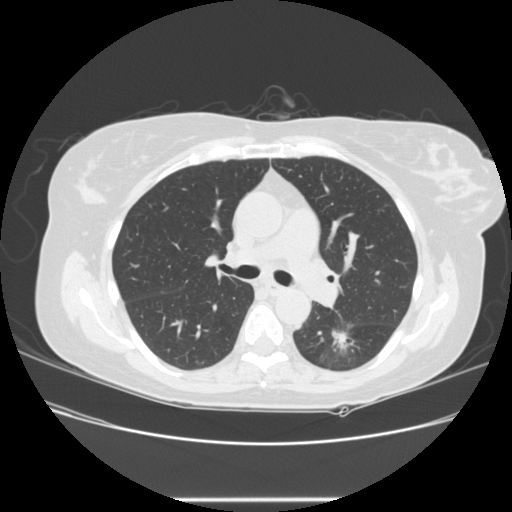
One axial slice (156 of 245, counting up from the lowest) of a chest CT acquired at 120 kVp with the STANDARD kernel; the image is 374 mm wide and the slice is 1.25 mm thick.
Pulmonary nodule at left=329, top=323, right=357, bottom=358 (box = the union of the readers' outlines on this slice), outlined by all four readers; median longest diameter on this slice 18.4 mm (readers' outlines 12.8–25.8 mm). Ratings, median across the readers with their spread, for the whole nodule: texture 5/5 (solid) from all four readers; median margin 3.5/5 (readers ranged 1/5 (indistinct) to 4/5); median sphericity 2.5/5 (readers ranged 2/5 to 4/5); calcification absent, all four readers agreeing; internal structure soft tissue from all four readers; subtlety 5/5 from all four readers; median malignancy likelihood 5/5 (readers ranged 4–5). Scale key (1–5): texture non-solid→solid, margin indistinct→circumscribed, sphericity linear→round, subtlety extremely subtle→obvious, malignancy likelihood highly unlikely→highly suspicious of cancer. Box edges are in pixels from the top-left corner of the image.